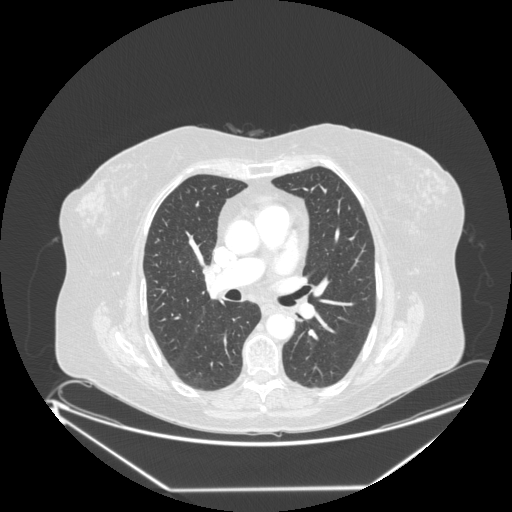
Slice 151/265 of a chest CT, counting up from the lowest; image width 483 mm, slice thickness 1.25 mm. None of the four readers outlined a nodule of 3 mm or more on this slice.
Acquired at 120 kVp and reconstructed with the STANDARD kernel.